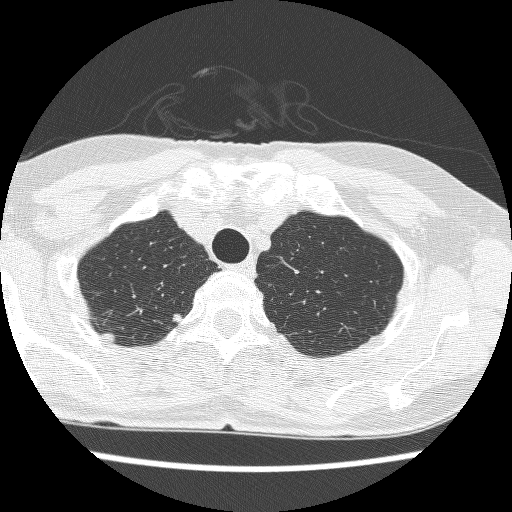
Axial chest CT slice 207 of 241 (counted from the lowest slice); tube voltage 120 kVp, convolution kernel BONE; slices 1.25 mm thick, image width 300 mm.
Pulmonary nodule outlined by two of the four readers; box left=172, top=313, right=183, bottom=324 (the union of the readers' outlines on this slice); longest diameter on this slice 6.0–8.0 mm across the two outlines. Ratings across the readers, for the whole nodule: texture from 4/5 to 5/5 (solid) across the two readers; margin from 4/5 to 5/5 (circumscribed) across the two readers; sphericity from 4/5 to 5/5 (round) across the two readers; calcification absent from both readers; internal structure soft tissue from both readers; subtlety 4–5/5 (the readers disagree); malignancy likelihood 4/5 from both readers. Scale key (1–5): texture non-solid→solid, margin indistinct→circumscribed, sphericity linear→round, subtlety extremely subtle→obvious, malignancy likelihood highly unlikely→highly suspicious of cancer. Box edges are in pixels from the top-left corner of the image.